Axial slice 237 of 509 of a chest CT (slice 1 is the lowest), reconstructed with the STANDARD kernel at 120 kVp; 1.25 mm slice thickness and 360 mm image width.
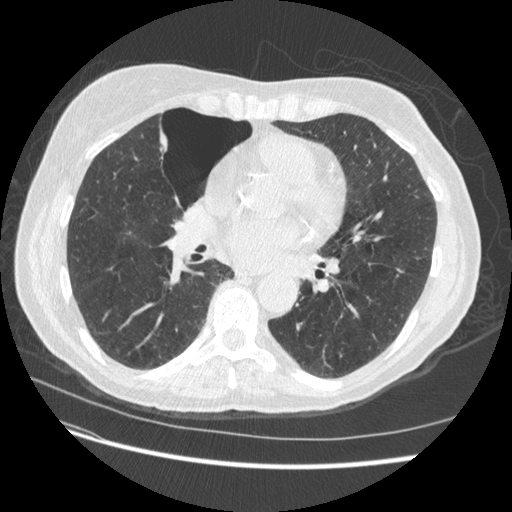
Pulmonary nodule outlined by three of the four readers; box left=395, top=268, right=405, bottom=273 (the union of the readers' outlines on this slice); median longest diameter on this slice 6.6 mm (readers' outlines 3.0–7.9 mm). Median ratings and the readers' spread, for the whole nodule: texture 5/5 (solid) at the median of three readers, spread 4/5 to 5/5 (solid); median margin 4/5 (readers ranged 3/5 to 5/5 (circumscribed)); sphericity 3/5 (ovoid) at the median of three readers, spread 2/5 to 4/5; calcification absent, all three readers agreeing; internal structure soft tissue from all three readers; subtlety 4/5, all three readers agreeing; median malignancy likelihood 3/5 (readers ranged 2–4). Scale key (1–5): texture non-solid→solid, margin indistinct→circumscribed, sphericity linear→round, subtlety extremely subtle→obvious, malignancy likelihood highly unlikely→highly suspicious of cancer. Box edges are in pixels from the top-left corner of the image.